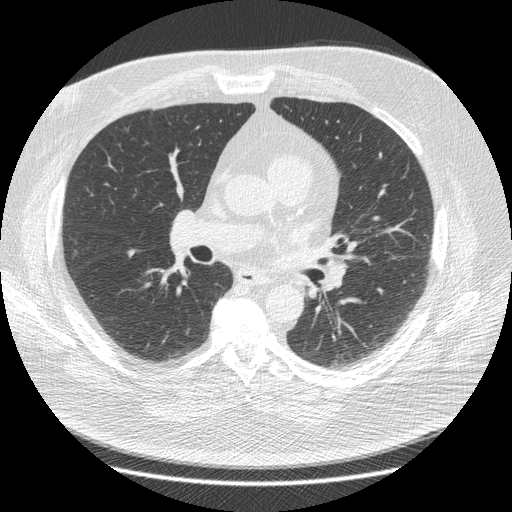
Axial slice 225 of 426 of a chest CT (slice 1 is the lowest), reconstructed with the STANDARD kernel at 120 kVp; 1.25 mm slice thickness and 380 mm image width.
Pulmonary nodule at left=127, top=249, right=137, bottom=258 (box = the union of the readers' outlines on this slice), outlined by two of the four readers; longest diameter on this slice 7.8 mm on average over the two outlines (7.0–8.5 mm). The readers' prevailing ratings and who disagreed, for the whole nodule: texture 5/5 (solid), both readers agreeing; margin split among the readers: 4/5 (one), 5/5 (circumscribed) (one); sphericity 3/5 (ovoid) from both readers; calcification absent from both readers; internal structure soft tissue, both readers agreeing; subtlety 3/5 from both readers; malignancy likelihood 2/5 from both readers. Scale key (1–5): texture non-solid→solid, margin indistinct→circumscribed, sphericity linear→round, subtlety extremely subtle→obvious, malignancy likelihood highly unlikely→highly suspicious of cancer. Box edges are in pixels from the top-left corner of the image.